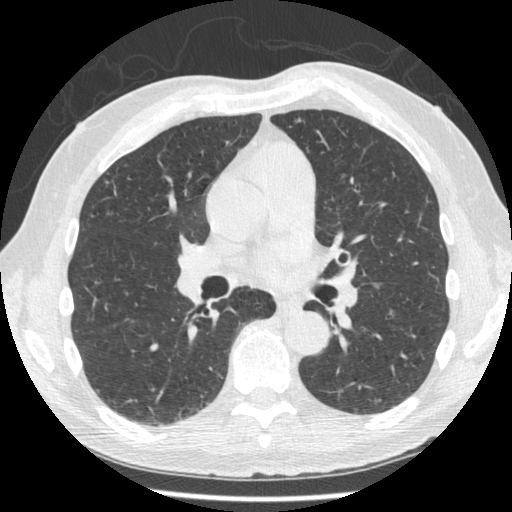
Chest CT, axial plane, 120 kVp, kernel STANDARD. Slice 249/481 from the bottom of the scan; thickness 1.25 mm; image width 340 mm.
Pulmonary nodule outlined by one of the four readers; box left=293, top=116, right=301, bottom=123 (that reader's outline on this slice); longest diameter on this slice 6.3 mm. Ratings by that reader, for the whole nodule: texture 5/5 (solid); margin 5/5 (circumscribed); sphericity 3/5 (ovoid); calcification absent; internal structure soft tissue; subtlety 4/5; malignancy likelihood 3/5. Scale key (1–5): texture non-solid→solid, margin indistinct→circumscribed, sphericity linear→round, subtlety extremely subtle→obvious, malignancy likelihood highly unlikely→highly suspicious of cancer. Box edges are in pixels from the top-left corner of the image.